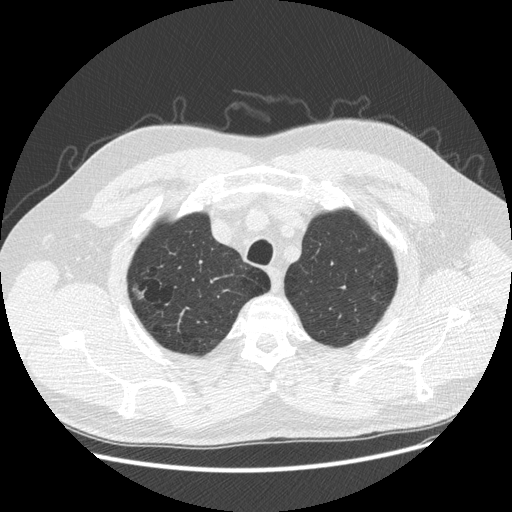
One axial slice (410 of 481, counting up from the lowest) of a chest CT acquired at 120 kVp with the STANDARD kernel; the image is 380 mm wide and the slice is 1.25 mm thick.
Pulmonary nodule at left=131, top=283, right=143, bottom=300 (box = the union of the readers' outlines on this slice), outlined by two of the four readers; median longest diameter on this slice 11.8 mm (readers' outlines 10.7–12.8 mm). Ratings, median across the readers with their spread, for the whole nodule: texture 1/5 (non-solid) from both readers; median margin 1.5/5 (readers ranged 1/5 (indistinct) to 2/5); sphericity 4/5 at the median of two readers, spread 3/5 (ovoid) to 5/5 (round); calcification absent from both readers; internal structure soft tissue from both readers; subtlety 1.5/5 at the median of two readers, spread 1–2; malignancy likelihood 3/5 at the median of two readers, spread 2–4. Scale key (1–5): texture non-solid→solid, margin indistinct→circumscribed, sphericity linear→round, subtlety extremely subtle→obvious, malignancy likelihood highly unlikely→highly suspicious of cancer. Box edges are in pixels from the top-left corner of the image.